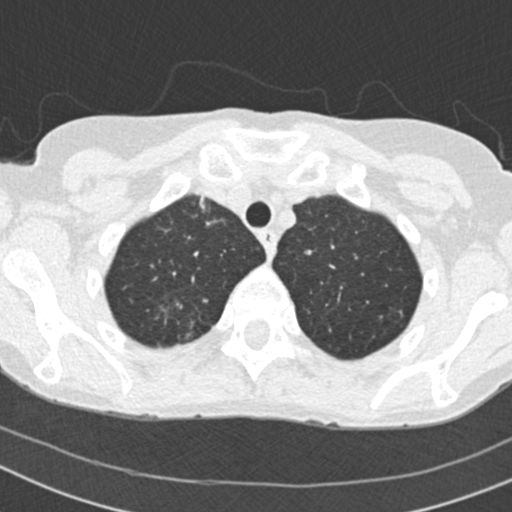
This is axial slice 169 of 202 (slice 1 is the lowest) of a chest CT; the image is 290 mm wide and the slice is 2.00 mm thick. Pulmonary nodule at left=159, top=295, right=177, bottom=308 (box = the one reader's outline on this slice), outlined by all four readers, one of them on this slice; longest diameter on this slice 10.3 mm. Median ratings and the readers' spread, for the whole nodule: median texture 4/5 (readers ranged 3/5 (part-solid) to 5/5 (solid)); median margin 1.5/5 (readers ranged 1/5 (indistinct) to 3/5); median sphericity 3.5/5 (readers ranged 3/5 (ovoid) to 4/5); calcification absent from all four readers; internal structure soft tissue from all four readers; subtlety 4/5 at the median of four readers, spread 3–4; median malignancy likelihood 3.5/5 (readers ranged 3–5). Scale key (1–5): texture non-solid→solid, margin indistinct→circumscribed, sphericity linear→round, subtlety extremely subtle→obvious, malignancy likelihood highly unlikely→highly suspicious of cancer. Box edges are in pixels from the top-left corner of the image.
Scan settings: 120 kVp, B30f reconstruction kernel.